Axial slice 377 of 506 of a chest CT (slice 1 is the lowest), reconstructed with the B30f kernel at 120 kVp; 0.75 mm slice thickness and 358 mm image width.
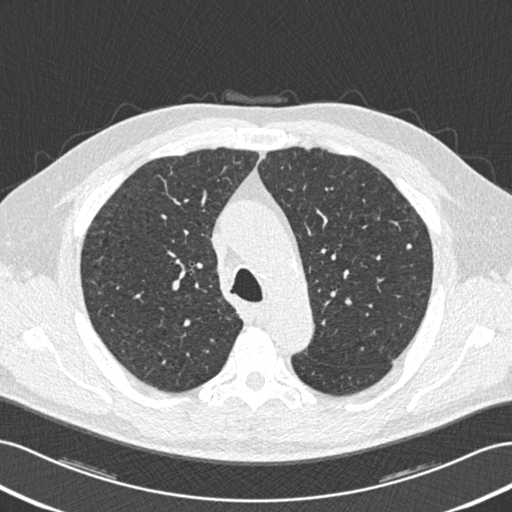
Pulmonary nodule, outlined by two of the four readers. Box on this slice left=407, top=244, right=412, bottom=249, the union of the readers' outlines on this slice; longest diameter on this slice 4.5 mm on average over the two outlines (4.5 mm). The readers' prevailing ratings and who disagreed, for the whole nodule: texture 5/5 (solid) from both readers; margin 5/5 (circumscribed), both readers agreeing; sphericity 5/5 (round), both readers agreeing; calcification split among the readers: solid calcification (one), absent (one); internal structure soft tissue, both readers agreeing; subtlety split among the readers: 2/5 (one), 3/5 (one); malignancy likelihood split among the readers: 1/5 (one), 2/5 (one). Scale key (1–5): texture non-solid→solid, margin indistinct→circumscribed, sphericity linear→round, subtlety extremely subtle→obvious, malignancy likelihood highly unlikely→highly suspicious of cancer. Box edges are in pixels from the top-left corner of the image.